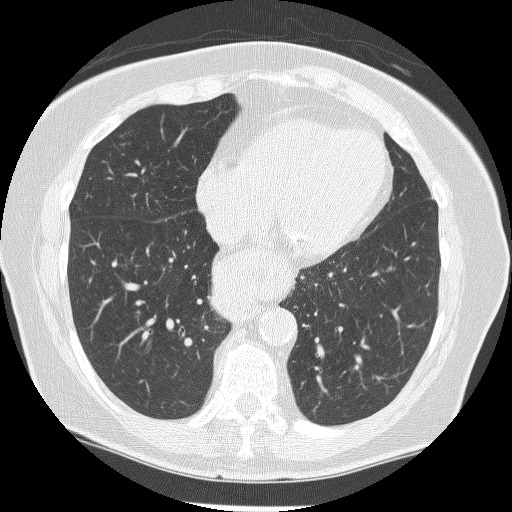
Chest CT, axial plane, 120 kVp, kernel BONE. Slice 94/240 from the bottom of the scan; thickness 1.25 mm; image width 309 mm.
Pulmonary nodule at left=118, top=135, right=121, bottom=137 (box = the union of the readers' outlines on this slice), outlined by all four readers, two of them on this slice; longest diameter on this slice 1.9 mm on average over the two outlines (1.7–2.2 mm). The readers' prevailing ratings and who disagreed, for the whole nodule: texture 1/5 (non-solid) by two of four readers; the rest gave 2/5 (one), 5/5 (solid) (one); margin 2/5 by two of four readers; the rest gave 3/5 (one), 5/5 (circumscribed) (one); sphericity 3/5 (ovoid) by three of four readers; the rest gave 2/5 (one); calcification absent from all four readers; internal structure soft tissue from all four readers; subtlety split among the readers: 2/5 (two), 3/5 (two); most readers (three of four) put malignancy likelihood at 2/5, others 3/5 (one). Scale key (1–5): texture non-solid→solid, margin indistinct→circumscribed, sphericity linear→round, subtlety extremely subtle→obvious, malignancy likelihood highly unlikely→highly suspicious of cancer. Box edges are in pixels from the top-left corner of the image.